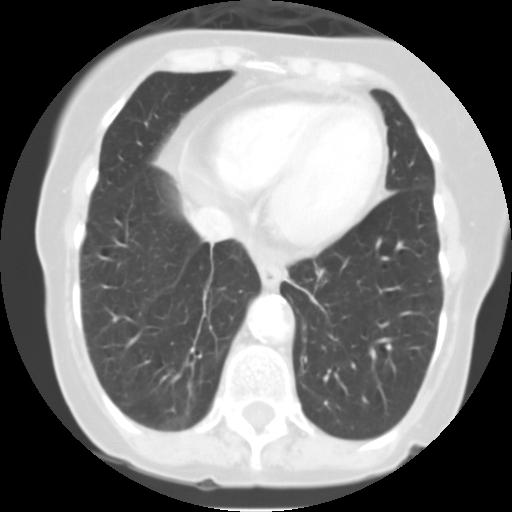
This is axial slice 31 of 101 (slice 1 is the lowest) of a chest CT; the image is 286 mm wide and the slice is 3.00 mm thick. Pulmonary nodule outlined by all four readers, two of them on this slice; box left=316, top=269, right=324, bottom=280 (the union of the readers' outlines on this slice); longest diameter on this slice 5.5 mm on average over the two outlines (4.0–7.0 mm). The readers' prevailing ratings and who disagreed, for the whole nodule: texture split among the readers: 4/5 (two), 5/5 (solid) (two); margin 4/5 by two of four readers; the rest gave 2/5 (one), 3/5 (one); sphericity 4/5 by three of four readers; the rest gave 3/5 (ovoid) (one); calcification absent from all four readers; internal structure soft tissue, all four readers agreeing; subtlety 4/5 by two of four readers; the rest gave 3/5 (one), 5/5 (one); malignancy likelihood 3/5 by two of four readers; the rest gave 2/5 (one), 4/5 (one). Scale key (1–5): texture non-solid→solid, margin indistinct→circumscribed, sphericity linear→round, subtlety extremely subtle→obvious, malignancy likelihood highly unlikely→highly suspicious of cancer. Box edges are in pixels from the top-left corner of the image.
Scan settings: 135 kVp, FC01 reconstruction kernel.